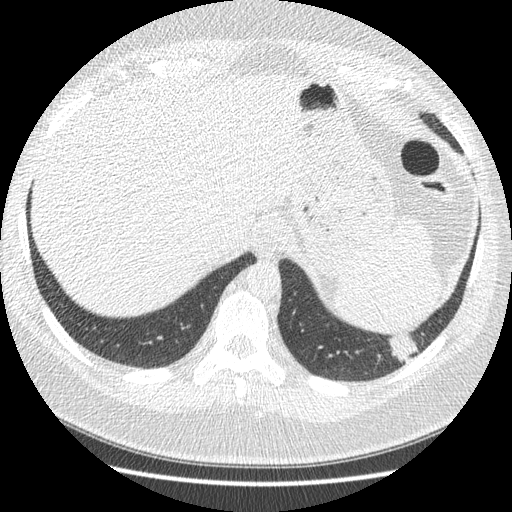
Chest CT, axial plane, 120 kVp, kernel STANDARD. Slice 45/421 from the bottom of the scan; thickness 1.25 mm; image width 360 mm.
Pulmonary nodule outlined four times (the source holds four more outlines, not used); box left=387, top=332, right=419, bottom=364 (the union of the readers' outlines on this slice); the four outlines give a longest diameter on this slice between 20.8 and 24.3 mm. The readers' ratings, as ranges where they differ, for the whole nodule: texture from 4/5 to 5/5 (solid) across the four readers; margin from 3/5 to 4/5 across the four readers; sphericity from 2/5 to 4/5 across the four readers; calcification absent from all four readers; internal structure soft tissue, all four readers agreeing; subtlety rated between 4 and 5 out of 5 by the four readers; malignancy likelihood rated between 2 and 5 out of 5 by the four readers. Scale key (1–5): texture non-solid→solid, margin indistinct→circumscribed, sphericity linear→round, subtlety extremely subtle→obvious, malignancy likelihood highly unlikely→highly suspicious of cancer. Box edges are in pixels from the top-left corner of the image.